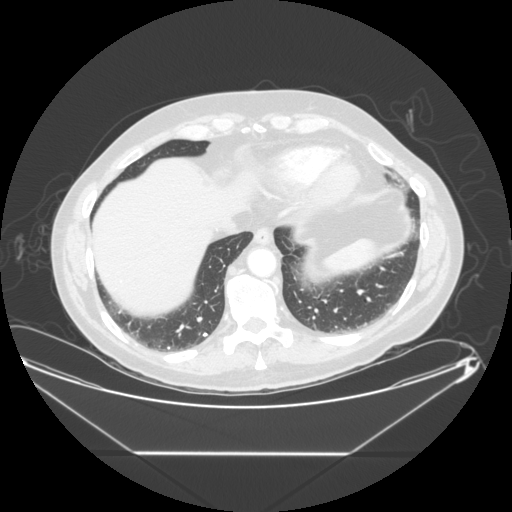
This is axial slice 71 of 265 (slice 1 is the lowest) of a chest CT; the image is 452 mm wide and the slice is 1.25 mm thick. Pulmonary nodule, outlined by two of the four readers. Box on this slice left=202, top=332, right=209, bottom=338, the union of the readers' outlines on this slice; median longest diameter on this slice 5.6 mm (readers' outlines 4.8–6.4 mm). Median ratings and the readers' spread, for the whole nodule: texture 5/5 (solid) from both readers; margin 5/5 (circumscribed) from both readers; median sphericity 4.5/5 (readers ranged 4/5 to 5/5 (round)); calcification solid calcification, both readers agreeing; internal structure soft tissue from both readers; median subtlety 4.5/5 (readers ranged 4–5); malignancy likelihood 1/5 from both readers. Scale key (1–5): texture non-solid→solid, margin indistinct→circumscribed, sphericity linear→round, subtlety extremely subtle→obvious, malignancy likelihood highly unlikely→highly suspicious of cancer. Box edges are in pixels from the top-left corner of the image.
Acquired at 120 kVp and reconstructed with the STANDARD kernel.